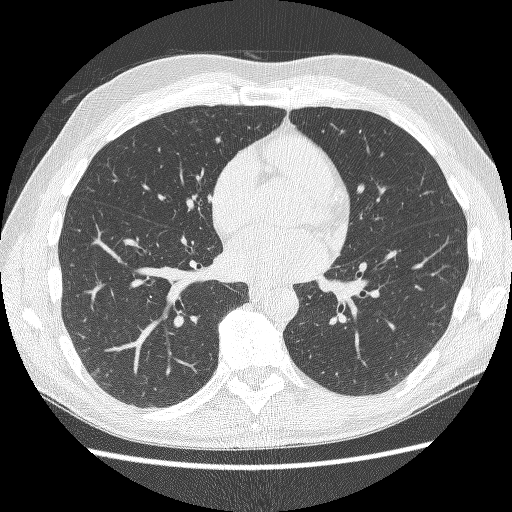
Axial chest CT slice 111 of 252 (counted from the lowest slice); tube voltage 120 kVp, convolution kernel BONE; slices 1.25 mm thick, image width 360 mm.
Pulmonary nodule outlined by all four readers, one of them on this slice; box left=96, top=368, right=100, bottom=373 (the one reader's outline on this slice); longest diameter on this slice 3.8 mm. The readers' prevailing ratings and who disagreed, for the whole nodule: texture 3/5 (part-solid) by two of four readers; the rest gave 4/5 (one), 5/5 (solid) (one); margin split among the readers: 2/5 (one), 3/5 (one), 4/5 (one), 5/5 (circumscribed) (one); sphericity 4/5 by three of four readers; the rest gave 5/5 (round) (one); calcification absent from all four readers; internal structure soft tissue from all four readers; subtlety 3/5 by two of four readers; the rest gave 1/5 (one), 2/5 (one); malignancy likelihood 3/5 from all four readers. Scale key (1–5): texture non-solid→solid, margin indistinct→circumscribed, sphericity linear→round, subtlety extremely subtle→obvious, malignancy likelihood highly unlikely→highly suspicious of cancer. Box edges are in pixels from the top-left corner of the image.